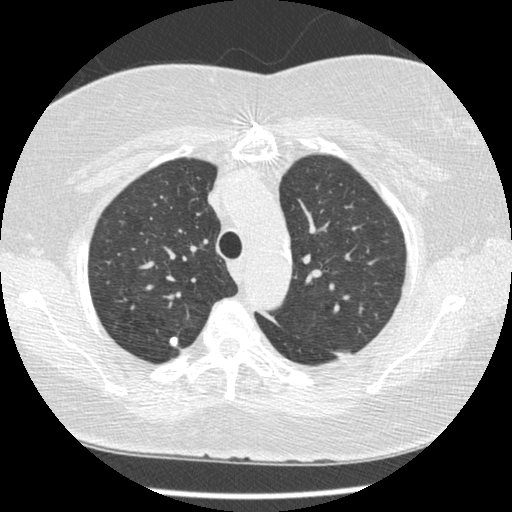
This is axial slice 274 of 375 (slice 1 is the lowest) of a chest CT; the image is 320 mm wide and the slice is 1.25 mm thick. Pulmonary nodule, outlined by two of the four readers. Box on this slice left=168, top=337, right=178, bottom=347, the union of the readers' outlines on this slice; the two outlines give a longest diameter on this slice between 5.9 and 8.0 mm. Ratings across the readers, for the whole nodule: texture 5/5 (solid) from both readers; margin 5/5 (circumscribed) from both readers; sphericity from 3/5 (ovoid) to 4/5 across the two readers; calcification split among the readers: solid calcification (one), absent (one); internal structure soft tissue from both readers; subtlety rated between 4 and 5 out of 5 by the two readers; malignancy likelihood rated between 1 and 3 out of 5 by the two readers. Scale key (1–5): texture non-solid→solid, margin indistinct→circumscribed, sphericity linear→round, subtlety extremely subtle→obvious, malignancy likelihood highly unlikely→highly suspicious of cancer. Box edges are in pixels from the top-left corner of the image.
Tube voltage 120 kVp; convolution kernel STANDARD.